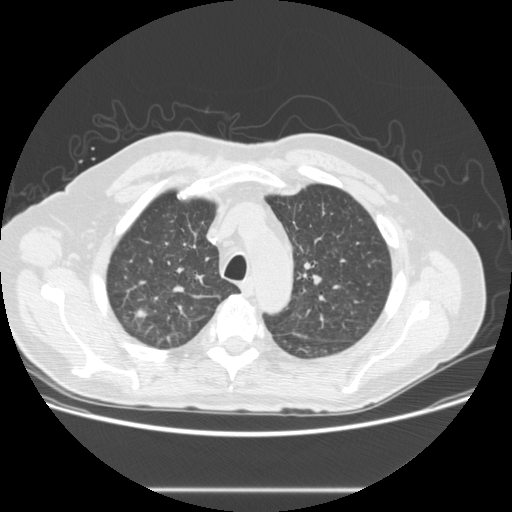
Slice 203/273 of a chest CT, counting up from the lowest; image width 379 mm, slice thickness 1.25 mm. Pulmonary nodule at left=135, top=308, right=147, bottom=318 (box = the union of the readers' outlines on this slice), outlined by all four readers; longest diameter on this slice 8.7–9.6 mm across the four outlines. Ratings across the readers, for the whole nodule: texture from 4/5 to 5/5 (solid) across the four readers; margin from 2/5 to 4/5 across the four readers; sphericity from 3/5 (ovoid) to 4/5 across the four readers; calcification absent from all four readers; internal structure soft tissue, all four readers agreeing; subtlety from 3/5 to 4/5 across the four readers; malignancy likelihood rated between 3 and 5 out of 5 by the four readers. Scale key (1–5): texture non-solid→solid, margin indistinct→circumscribed, sphericity linear→round, subtlety extremely subtle→obvious, malignancy likelihood highly unlikely→highly suspicious of cancer. Box edges are in pixels from the top-left corner of the image.
Tube voltage 120 kVp; convolution kernel STANDARD.